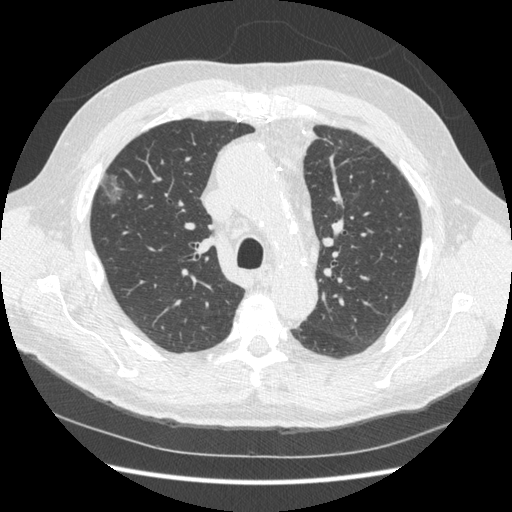
This is axial slice 238 of 369 (slice 1 is the lowest) of a chest CT; the image is 360 mm wide and the slice is 1.25 mm thick. Pulmonary nodule outlined by one of the four readers; box left=101, top=172, right=125, bottom=204 (that reader's outline on this slice); longest diameter on this slice 23.6 mm. That reader's ratings, for the whole nodule: texture 1/5 (non-solid); margin 1/5 (indistinct); sphericity 3/5 (ovoid); calcification absent; internal structure soft tissue; subtlety 3/5; malignancy likelihood 3/5. Scale key (1–5): texture non-solid→solid, margin indistinct→circumscribed, sphericity linear→round, subtlety extremely subtle→obvious, malignancy likelihood highly unlikely→highly suspicious of cancer. Box edges are in pixels from the top-left corner of the image.
Acquired at 120 kVp and reconstructed with the STANDARD kernel.